Axial slice 114 of 129 of a chest CT (slice 1 is the lowest), reconstructed with the BONE kernel at 140 kVp; 2.50 mm slice thickness and 330 mm image width.
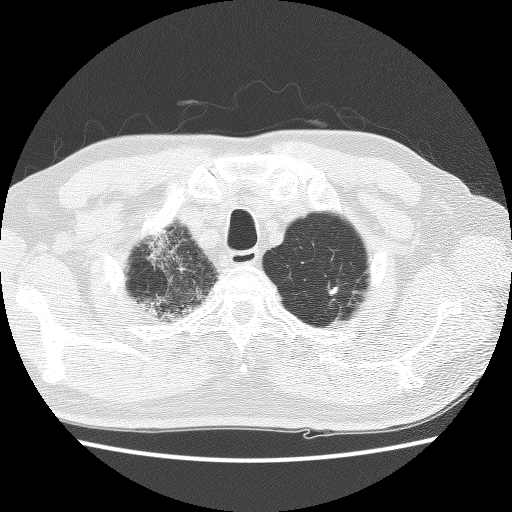
Pulmonary nodule, outlined by all four readers. Box on this slice left=329, top=287, right=338, bottom=296, the union of the readers' outlines on this slice; longest diameter on this slice 6.1 mm on average over the four outlines (5.0–6.4 mm). Ratings, by the readers' most common answer with dissent counted, for the whole nodule: texture split among the readers: 4/5 (two), 5/5 (solid) (two); margin split among the readers: 2/5 (one), 3/5 (one), 4/5 (one), 5/5 (circumscribed) (one); sphericity 4/5 by two of four readers; the rest gave 2/5 (one), 3/5 (ovoid) (one); calcification split among the readers: absent (two), central calcification (two); internal structure soft tissue, all four readers agreeing; subtlety split among the readers: 4/5 (two), 5/5 (two); malignancy likelihood 1/5 by two of four readers; the rest gave 3/5 (one), 5/5 (one). Scale key (1–5): texture non-solid→solid, margin indistinct→circumscribed, sphericity linear→round, subtlety extremely subtle→obvious, malignancy likelihood highly unlikely→highly suspicious of cancer. Box edges are in pixels from the top-left corner of the image.